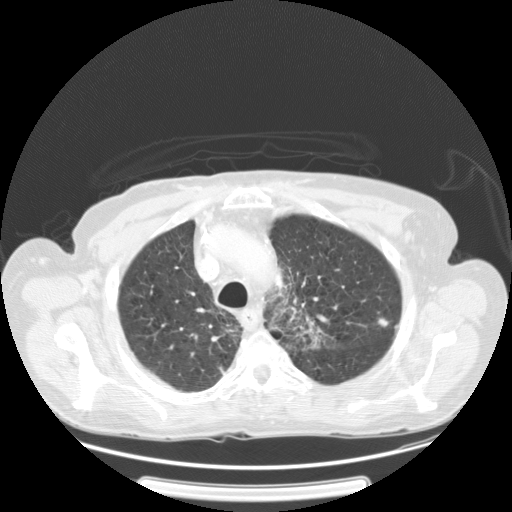
Axial chest CT slice 107 of 137 (counted from the lowest slice); tube voltage 120 kVp, convolution kernel STANDARD; slices 2.50 mm thick, image width 400 mm.
Pulmonary nodule at left=376, top=316, right=389, bottom=328 (box = the union of the readers' outlines on this slice), outlined by all four readers; longest diameter on this slice 9.2 mm on average over the four outlines (8.5–10.4 mm). Ratings, by the readers' most common answer with dissent counted, for the whole nodule: texture 5/5 (solid) by two of four readers; the rest gave 2/5 (one), 4/5 (one); margin split among the readers: 1/5 (indistinct) (one), 3/5 (one), 4/5 (one), 5/5 (circumscribed) (one); sphericity 3/5 (ovoid) by two of four readers; the rest gave 4/5 (one), 5/5 (round) (one); calcification absent, all four readers agreeing; internal structure soft tissue from all four readers; subtlety 4/5 by three of four readers; the rest gave 3/5 (one); malignancy likelihood split among the readers: 2/5 (two), 4/5 (two). Scale key (1–5): texture non-solid→solid, margin indistinct→circumscribed, sphericity linear→round, subtlety extremely subtle→obvious, malignancy likelihood highly unlikely→highly suspicious of cancer. Box edges are in pixels from the top-left corner of the image.